Axial slice 77 of 118 of a chest CT (slice 1 is the lowest), reconstructed with the FC01 kernel at 135 kVp; 3.00 mm slice thickness and 361 mm image width.
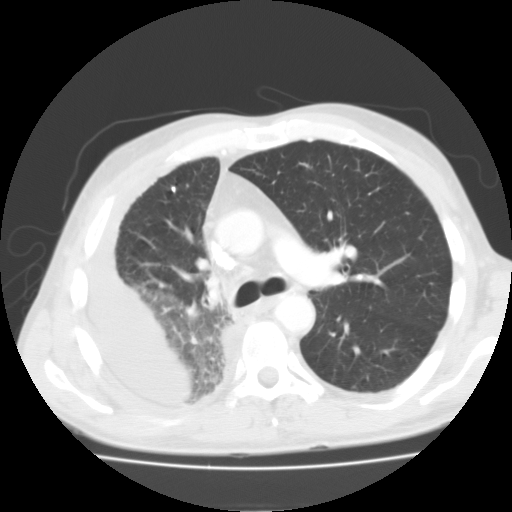
Pulmonary nodule, outlined by one of the four readers. Box on this slice left=172, top=188, right=175, bottom=192, that reader's outline on this slice; longest diameter on this slice 3.2 mm. That reader's ratings, for the whole nodule: texture 5/5 (solid); margin 5/5 (circumscribed); sphericity 5/5 (round); calcification solid calcification; internal structure soft tissue; subtlety 5/5; malignancy likelihood 1/5. Scale key (1–5): texture non-solid→solid, margin indistinct→circumscribed, sphericity linear→round, subtlety extremely subtle→obvious, malignancy likelihood highly unlikely→highly suspicious of cancer. Box edges are in pixels from the top-left corner of the image.